One axial slice (446 of 733, counting up from the lowest) of a chest CT acquired at 120 kVp with the B50f kernel; the image is 326 mm wide and the slice is 0.60 mm thick.
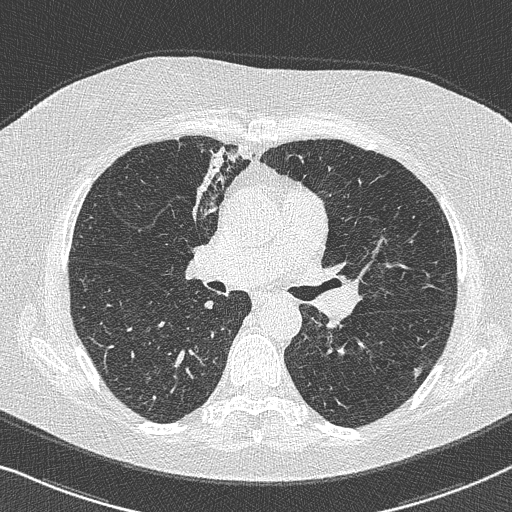
Pulmonary nodule outlined by all four readers; box left=410, top=366, right=424, bottom=382 (the union of the readers' outlines on this slice); median longest diameter on this slice 10.3 mm (readers' outlines 9.5–11.1 mm). Median ratings and the readers' spread, for the whole nodule: texture 5/5 (solid), all four readers agreeing; margin 3.5/5 at the median of four readers, spread 3/5 to 5/5 (circumscribed); median sphericity 3/5 (ovoid) (readers ranged 3/5 (ovoid) to 5/5 (round)); calcification absent from all four readers; internal structure soft tissue, all four readers agreeing; median subtlety 4.5/5 (readers ranged 4–5); malignancy likelihood 3.5/5 at the median of four readers, spread 3–4. Scale key (1–5): texture non-solid→solid, margin indistinct→circumscribed, sphericity linear→round, subtlety extremely subtle→obvious, malignancy likelihood highly unlikely→highly suspicious of cancer. Box edges are in pixels from the top-left corner of the image.